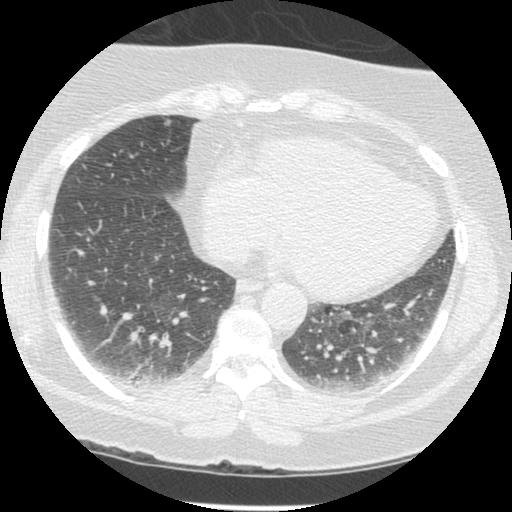
Slice 107/381 of a chest CT, counting up from the lowest; image width 320 mm, slice thickness 1.25 mm. Pulmonary nodule at left=164, top=120, right=171, bottom=126 (box = that reader's outline on this slice), outlined by one of the four readers; longest diameter on this slice 4.8 mm. Ratings by that reader, for the whole nodule: texture 4/5; margin 5/5 (circumscribed); sphericity 5/5 (round); calcification absent; internal structure soft tissue; subtlety 1/5; malignancy likelihood 2/5. Scale key (1–5): texture non-solid→solid, margin indistinct→circumscribed, sphericity linear→round, subtlety extremely subtle→obvious, malignancy likelihood highly unlikely→highly suspicious of cancer. Box edges are in pixels from the top-left corner of the image.
Scan settings: 120 kVp, STANDARD reconstruction kernel.